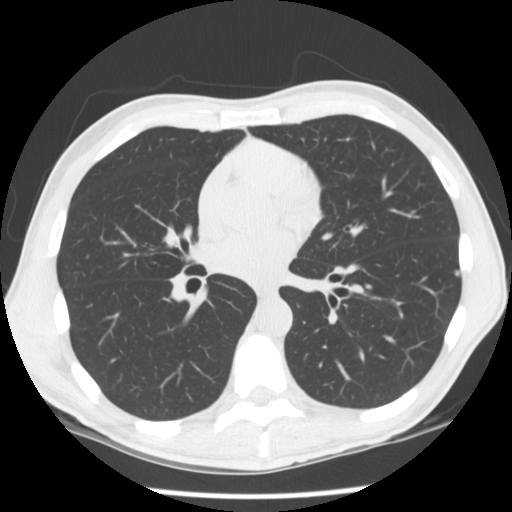
Axial chest CT slice 73 of 163 (counted from the lowest slice); 2.50 mm thick, image width 340 mm. Pulmonary nodule at left=454, top=270, right=460, bottom=277 (box = the union of the readers' outlines on this slice), outlined by two of the four readers; median longest diameter on this slice 5.3 mm (readers' outlines 5.2–5.4 mm). Ratings, median across the readers with their spread, for the whole nodule: texture 5/5 (solid) from both readers; margin 4.5/5 at the median of two readers, spread 4/5 to 5/5 (circumscribed); sphericity 4.5/5 at the median of two readers, spread 4/5 to 5/5 (round); calcification split among the readers: central calcification (one), absent (one); internal structure soft tissue, both readers agreeing; subtlety 4.5/5 at the median of two readers, spread 4–5; median malignancy likelihood 2/5 (readers ranged 1–3). Scale key (1–5): texture non-solid→solid, margin indistinct→circumscribed, sphericity linear→round, subtlety extremely subtle→obvious, malignancy likelihood highly unlikely→highly suspicious of cancer. Box edges are in pixels from the top-left corner of the image.
Scan settings: 120 kVp, STANDARD reconstruction kernel.